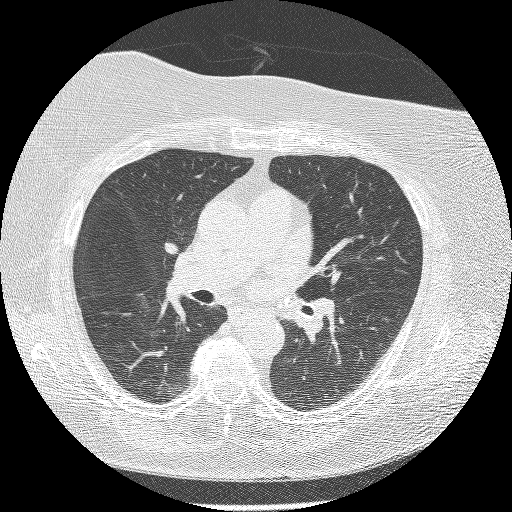
Chest CT, axial plane, 120 kVp, kernel BONE. Slice 139/213 from the bottom of the scan; thickness 1.25 mm; image width 331 mm.
No nodule 3 mm or larger was outlined here by any reader.